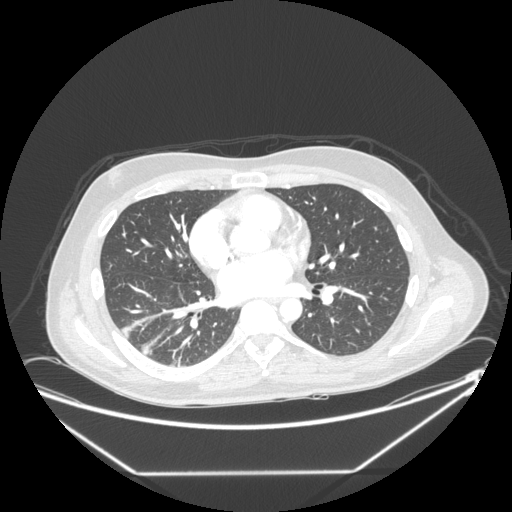
Axial chest CT slice 120 of 246 (counted from the lowest slice); tube voltage 120 kVp, convolution kernel STANDARD; slices 1.25 mm thick, image width 440 mm.
Pulmonary nodule outlined by all four readers, three of them on this slice; box left=141, top=343, right=152, bottom=356 (the union of the readers' outlines on this slice); longest diameter on this slice 9.9 mm on average over the three outlines (8.5–11.5 mm). The readers' prevailing ratings and who disagreed, for the whole nodule: texture 5/5 (solid), all four readers agreeing; margin split among the readers: 4/5 (two), 5/5 (circumscribed) (two); sphericity 5/5 (round) by two of four readers; the rest gave 3/5 (ovoid) (one), 4/5 (one); calcification absent from all four readers; internal structure soft tissue from all four readers; subtlety split among the readers: 3/5 (two), 4/5 (two); most readers (three of four) put malignancy likelihood at 3/5, others 2/5 (one). Scale key (1–5): texture non-solid→solid, margin indistinct→circumscribed, sphericity linear→round, subtlety extremely subtle→obvious, malignancy likelihood highly unlikely→highly suspicious of cancer. Box edges are in pixels from the top-left corner of the image.